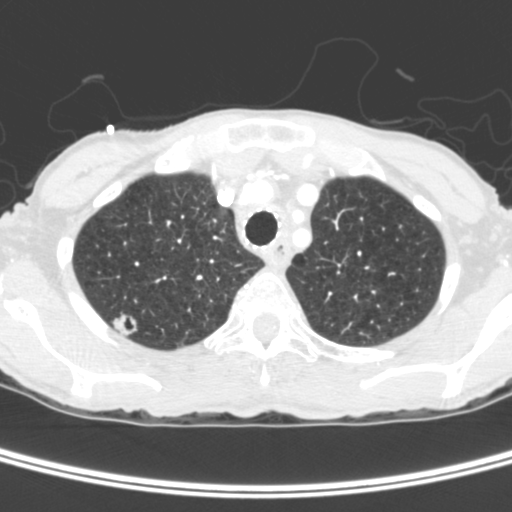
Axial chest CT slice 322 of 400 (counted from the lowest slice); tube voltage 120 kVp, convolution kernel C; slices 1.50 mm thick, image width 270 mm.
Pulmonary nodule, outlined by three of the four readers. Box on this slice left=112, top=311, right=138, bottom=337, the union of the readers' outlines on this slice; longest diameter on this slice 14.8 mm on average over the three outlines (14.5–15.3 mm). The readers' prevailing ratings and who disagreed, for the whole nodule: texture 5/5 (solid) by two of three readers; the rest gave 3/5 (part-solid) (one); margin 4/5, all three readers agreeing; most readers (two of three) put sphericity at 5/5 (round), others 4/5 (one); calcification absent from all three readers; internal structure soft tissue by two of three readers, air (one); subtlety 5/5 from all three readers; most readers (two of three) put malignancy likelihood at 5/5, others 4/5 (one). Scale key (1–5): texture non-solid→solid, margin indistinct→circumscribed, sphericity linear→round, subtlety extremely subtle→obvious, malignancy likelihood highly unlikely→highly suspicious of cancer. Box edges are in pixels from the top-left corner of the image.